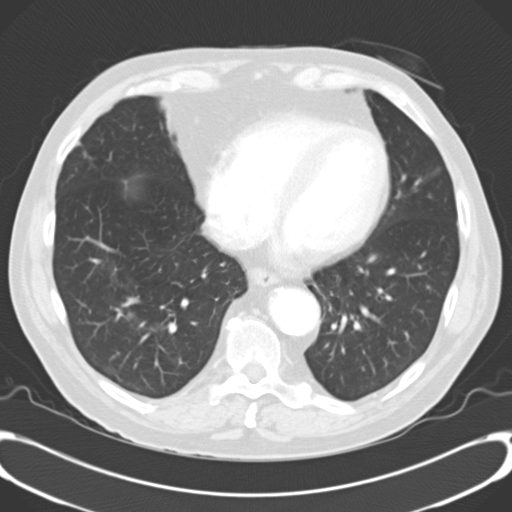
One axial slice (103 of 246, counting up from the lowest) of a chest CT acquired at 120 kVp with the B30f kernel; the image is 379 mm wide and the slice is 3.00 mm thick.
Pulmonary nodule, outlined by two of the four readers. Box on this slice left=427, top=286, right=430, bottom=289, the union of the readers' outlines on this slice; median longest diameter on this slice 2.9 mm (readers' outlines 2.7–3.1 mm). Median ratings and the readers' spread, for the whole nodule: texture 5/5 (solid) from both readers; median margin 4.5/5 (readers ranged 4/5 to 5/5 (circumscribed)); median sphericity 4.5/5 (readers ranged 4/5 to 5/5 (round)); calcification absent, both readers agreeing; internal structure soft tissue from both readers; median subtlety 2.5/5 (readers ranged 2–3); median malignancy likelihood 2.5/5 (readers ranged 2–3). Scale key (1–5): texture non-solid→solid, margin indistinct→circumscribed, sphericity linear→round, subtlety extremely subtle→obvious, malignancy likelihood highly unlikely→highly suspicious of cancer. Box edges are in pixels from the top-left corner of the image.